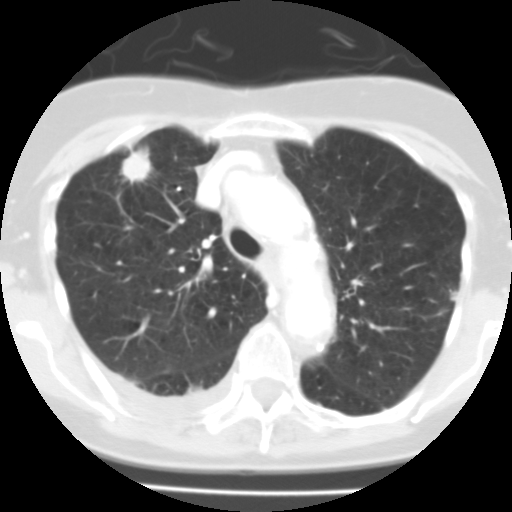
Axial slice 72 of 100 of a chest CT (slice 1 is the lowest), reconstructed with the FC01 kernel at 135 kVp; 3.00 mm slice thickness and 276 mm image width.
Two pulmonary nodules on this slice, listed from the image's left to its right. (1) Pulmonary nodule at left=114, top=142, right=157, bottom=196 (box = the union of the readers' outlines on this slice), outlined by all four readers; median longest diameter on this slice 21.2 mm (readers' outlines 16.3–32.8 mm). Ratings, median across the readers with their spread, for the whole nodule: median texture 4/5 (readers ranged 4/5 to 5/5 (solid)); median margin 3/5 (readers ranged 1/5 (indistinct) to 4/5); sphericity 3.5/5 at the median of four readers, spread 3/5 (ovoid) to 5/5 (round); calcification absent from all four readers; internal structure soft tissue, all four readers agreeing; subtlety 5/5 from all four readers; median malignancy likelihood 4.5/5 (readers ranged 4–5). (2) Pulmonary nodule at left=449, top=291, right=458, bottom=301 (box = the union of the readers' outlines on this slice), outlined by two of the four readers; median longest diameter on this slice 6.0 mm (readers' outlines 5.8–6.2 mm). Median ratings and the readers' spread, for the whole nodule: texture 5/5 (solid) from both readers; margin 4.5/5 at the median of two readers, spread 4/5 to 5/5 (circumscribed); median sphericity 3.5/5 (readers ranged 2/5 to 5/5 (round)); calcification absent from both readers; internal structure soft tissue, both readers agreeing; median subtlety 3.5/5 (readers ranged 3–4); malignancy likelihood 2.5/5 at the median of two readers, spread 2–3. Scale key (1–5): texture non-solid→solid, margin indistinct→circumscribed, sphericity linear→round, subtlety extremely subtle→obvious, malignancy likelihood highly unlikely→highly suspicious of cancer. Box edges are in pixels from the top-left corner of the image.